Axial slice 69 of 122 of a chest CT (slice 1 is the lowest), reconstructed with the FC01 kernel at 135 kVp; 3.00 mm slice thickness and 300 mm image width.
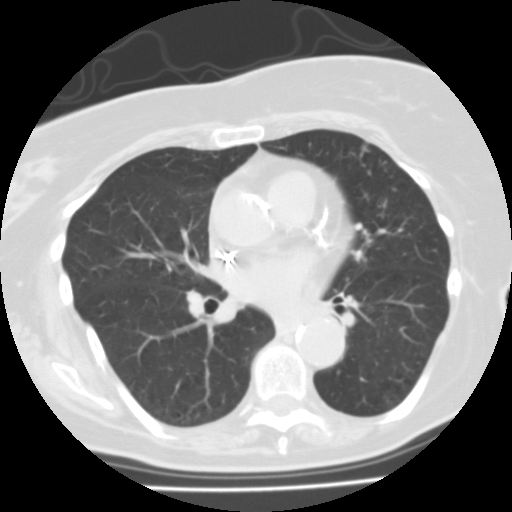
Pulmonary nodule outlined by one of the four readers; box left=355, top=224, right=362, bottom=230 (that reader's outline on this slice); longest diameter on this slice 5.0 mm. That reader's ratings, for the whole nodule: texture 5/5 (solid); margin 5/5 (circumscribed); sphericity 4/5; calcification absent; internal structure soft tissue; subtlety 4/5; malignancy likelihood 1/5. Scale key (1–5): texture non-solid→solid, margin indistinct→circumscribed, sphericity linear→round, subtlety extremely subtle→obvious, malignancy likelihood highly unlikely→highly suspicious of cancer. Box edges are in pixels from the top-left corner of the image.